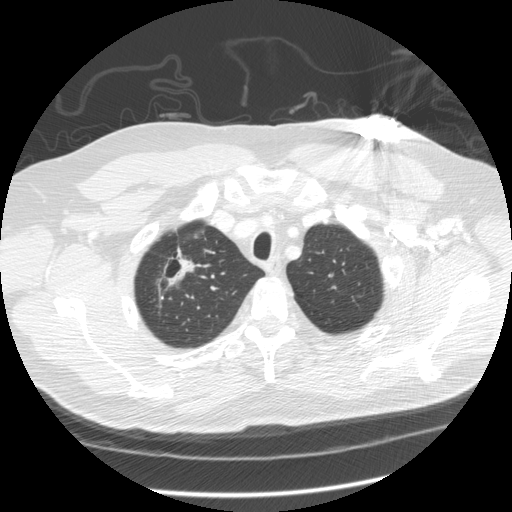
This is axial slice 263 of 305 (slice 1 is the lowest) of a chest CT; the image is 375 mm wide and the slice is 1.25 mm thick. Pulmonary nodule, outlined by three of the four readers. Box on this slice left=156, top=245, right=195, bottom=301, the union of the readers' outlines on this slice; median longest diameter on this slice 28.6 mm (readers' outlines 24.1–43.6 mm). Ratings, median across the readers with their spread, for the whole nodule: median texture 4/5 (readers ranged 3/5 (part-solid) to 5/5 (solid)); median margin 3/5 (readers ranged 1/5 (indistinct) to 4/5); median sphericity 3/5 (ovoid) (readers ranged 2/5 to 3/5 (ovoid)); calcification absent, all three readers agreeing; internal structure soft tissue from all three readers; subtlety 5/5 from all three readers; malignancy likelihood 5/5, all three readers agreeing. Scale key (1–5): texture non-solid→solid, margin indistinct→circumscribed, sphericity linear→round, subtlety extremely subtle→obvious, malignancy likelihood highly unlikely→highly suspicious of cancer. Box edges are in pixels from the top-left corner of the image.
Tube voltage 120 kVp; convolution kernel STANDARD.